Axial slice 41 of 280 of a chest CT (slice 1 is the lowest), reconstructed with the D kernel at 140 kVp; 1.00 mm slice thickness and 410 mm image width.
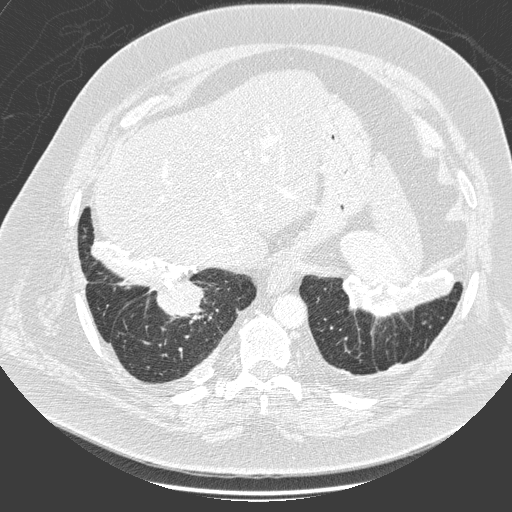
Pulmonary nodule, outlined by one of the four readers. Box on this slice left=157, top=279, right=203, bottom=319, that reader's outline on this slice; longest diameter on this slice 37.7 mm. That reader's ratings, for the whole nodule: texture 5/5 (solid); margin 4/5; sphericity 5/5 (round); calcification non-central calcification; internal structure soft tissue; subtlety 5/5; malignancy likelihood 5/5. Scale key (1–5): texture non-solid→solid, margin indistinct→circumscribed, sphericity linear→round, subtlety extremely subtle→obvious, malignancy likelihood highly unlikely→highly suspicious of cancer. Box edges are in pixels from the top-left corner of the image.